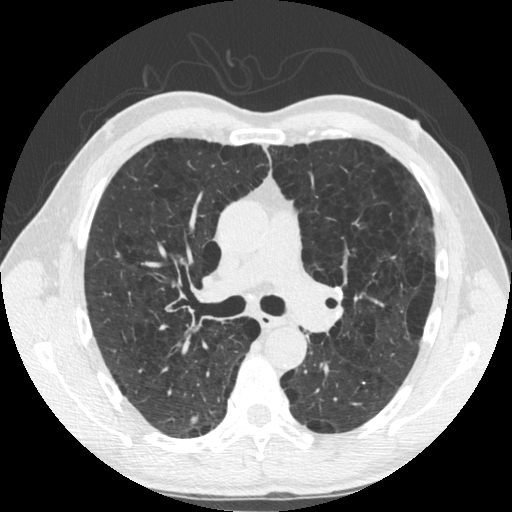
Axial chest CT slice 325 of 535 (counted from the lowest slice); 1.25 mm thick, image width 340 mm. Pulmonary nodule, outlined by all four readers. Box on this slice left=190, top=416, right=198, bottom=424, the union of the readers' outlines on this slice; longest diameter on this slice 5.2–7.5 mm across the four outlines. The readers' ratings, as ranges where they differ, for the whole nodule: texture 5/5 (solid), all four readers agreeing; margin 5/5 (circumscribed), all four readers agreeing; sphericity from 3/5 (ovoid) to 5/5 (round) across the four readers; calcification: absent (three), laminated calcification (one); internal structure soft tissue from all four readers; subtlety 5/5 from all four readers; malignancy likelihood rated between 1 and 5 out of 5 by the four readers. Scale key (1–5): texture non-solid→solid, margin indistinct→circumscribed, sphericity linear→round, subtlety extremely subtle→obvious, malignancy likelihood highly unlikely→highly suspicious of cancer. Box edges are in pixels from the top-left corner of the image.
Scan settings: 120 kVp, STANDARD reconstruction kernel.